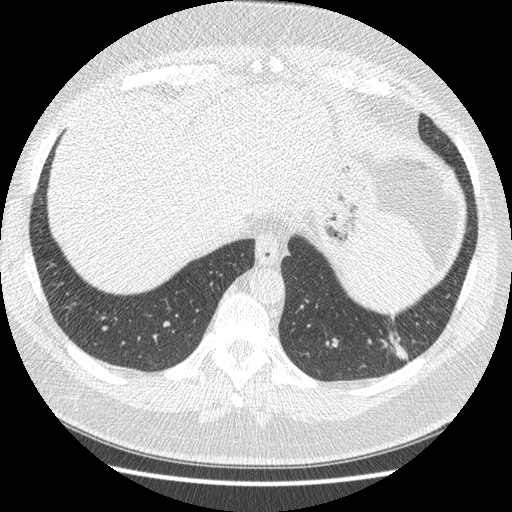
Slice 64/421 of a chest CT, counting up from the lowest; image width 360 mm, slice thickness 1.25 mm. Pulmonary nodule at left=379, top=315, right=409, bottom=360 (box = the union of the readers' outlines on this slice), outlined four times (the source holds four more outlines, not used); the four outlines give a longest diameter on this slice between 21.3 and 33.2 mm. Ratings across the readers, for the whole nodule: texture from 4/5 to 5/5 (solid) across the four readers; margin from 3/5 to 4/5 across the four readers; sphericity from 2/5 to 4/5 across the four readers; calcification absent, all four readers agreeing; internal structure soft tissue from all four readers; subtlety rated between 4 and 5 out of 5 by the four readers; malignancy likelihood rated between 2 and 5 out of 5 by the four readers. Scale key (1–5): texture non-solid→solid, margin indistinct→circumscribed, sphericity linear→round, subtlety extremely subtle→obvious, malignancy likelihood highly unlikely→highly suspicious of cancer. Box edges are in pixels from the top-left corner of the image.
Tube voltage 120 kVp; convolution kernel STANDARD.